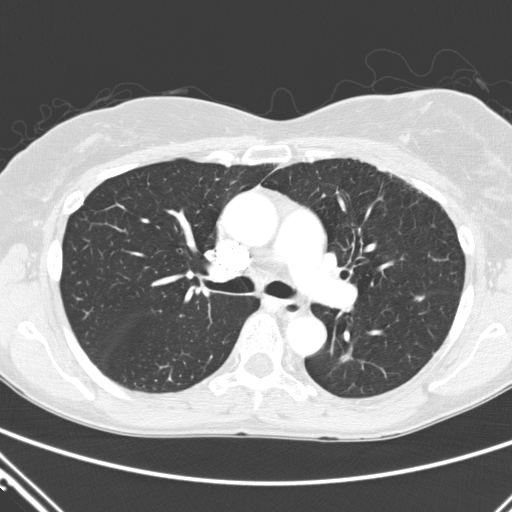
Axial chest CT slice 300 of 411 (counted from the lowest slice); tube voltage 120 kVp, convolution kernel D; slices 2.00 mm thick, image width 335 mm.
Pulmonary nodule at left=340, top=354, right=349, bottom=361 (box = the union of the readers' outlines on this slice), outlined by two of the four readers; longest diameter on this slice 4.0 mm on average over the two outlines (2.4–5.6 mm). Ratings, by the readers' most common answer with dissent counted, for the whole nodule: texture split among the readers: 3/5 (part-solid) (one), 4/5 (one); margin 2/5, both readers agreeing; sphericity 3/5 (ovoid), both readers agreeing; calcification absent, both readers agreeing; internal structure soft tissue from both readers; subtlety 3/5, both readers agreeing; malignancy likelihood split among the readers: 1/5 (one), 3/5 (one). Scale key (1–5): texture non-solid→solid, margin indistinct→circumscribed, sphericity linear→round, subtlety extremely subtle→obvious, malignancy likelihood highly unlikely→highly suspicious of cancer. Box edges are in pixels from the top-left corner of the image.